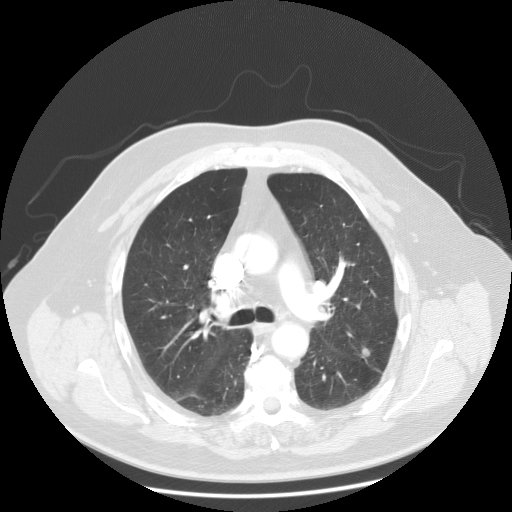
Axial chest CT slice 85 of 133 (counted from the lowest slice); tube voltage 120 kVp, convolution kernel STANDARD; slices 2.50 mm thick, image width 420 mm.
Pulmonary nodule at left=362, top=347, right=370, bottom=357 (box = the union of the readers' outlines on this slice), outlined by all four readers; longest diameter on this slice 8.3 mm on average over the four outlines (6.4–9.2 mm). Ratings, by the readers' most common answer with dissent counted, for the whole nodule: texture 5/5 (solid) by three of four readers; the rest gave 4/5 (one); margin split among the readers: 4/5 (two), 5/5 (circumscribed) (two); sphericity split among the readers: 3/5 (ovoid) (two), 5/5 (round) (two); calcification absent, all four readers agreeing; internal structure soft tissue from all four readers; subtlety 5/5 by two of four readers; the rest gave 3/5 (one), 4/5 (one); malignancy likelihood 4/5 by two of four readers; the rest gave 2/5 (one), 5/5 (one). Scale key (1–5): texture non-solid→solid, margin indistinct→circumscribed, sphericity linear→round, subtlety extremely subtle→obvious, malignancy likelihood highly unlikely→highly suspicious of cancer. Box edges are in pixels from the top-left corner of the image.